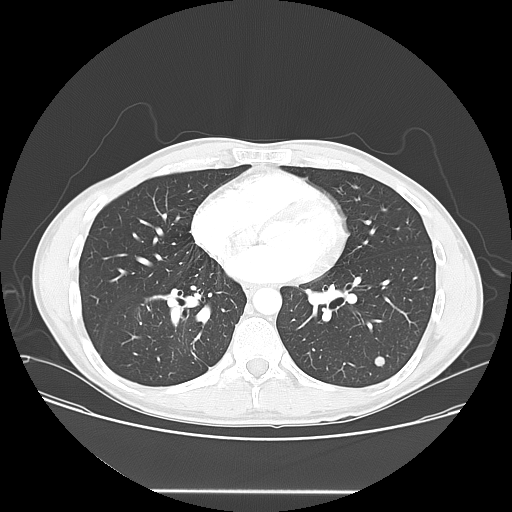
Axial chest CT slice 72 of 150 (counted from the lowest slice); tube voltage 120 kVp, convolution kernel LUNG; slices 2.50 mm thick, image width 400 mm.
Pulmonary nodule at left=374, top=356, right=385, bottom=367 (box = the union of the readers' outlines on this slice), outlined by all four readers; median longest diameter on this slice 9.1 mm (readers' outlines 8.7–10.0 mm). Ratings, median across the readers with their spread, for the whole nodule: texture 5/5 (solid), all four readers agreeing; margin 5/5 (circumscribed) from all four readers; sphericity 5/5 (round) at the median of four readers, spread 4/5 to 5/5 (round); calcification: absent (three), solid calcification (one); internal structure soft tissue from all four readers; median subtlety 5/5 (readers ranged 4–5); malignancy likelihood 3/5 at the median of four readers, spread 1–4. Scale key (1–5): texture non-solid→solid, margin indistinct→circumscribed, sphericity linear→round, subtlety extremely subtle→obvious, malignancy likelihood highly unlikely→highly suspicious of cancer. Box edges are in pixels from the top-left corner of the image.